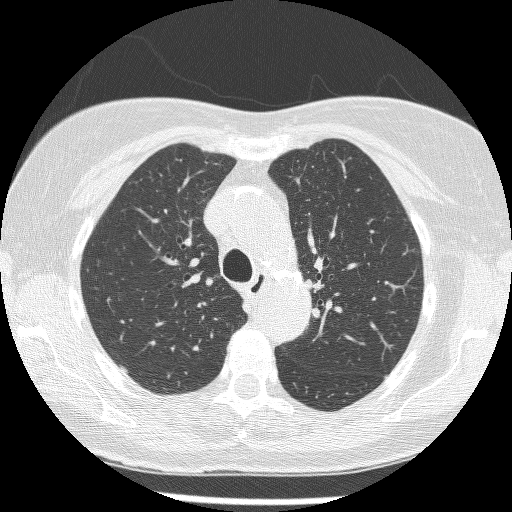
Chest CT, axial plane, 120 kVp, kernel BONE. Slice 185/241 from the bottom of the scan; thickness 1.25 mm; image width 302 mm.
Pulmonary nodule, outlined by one of the four readers. Box on this slice left=119, top=364, right=130, bottom=374, that reader's outline on this slice; longest diameter on this slice 8.4 mm. That reader's ratings, for the whole nodule: texture 3/5 (part-solid); margin 1/5 (indistinct); sphericity 3/5 (ovoid); calcification absent; internal structure soft tissue; subtlety 3/5; malignancy likelihood 3/5. Scale key (1–5): texture non-solid→solid, margin indistinct→circumscribed, sphericity linear→round, subtlety extremely subtle→obvious, malignancy likelihood highly unlikely→highly suspicious of cancer. Box edges are in pixels from the top-left corner of the image.